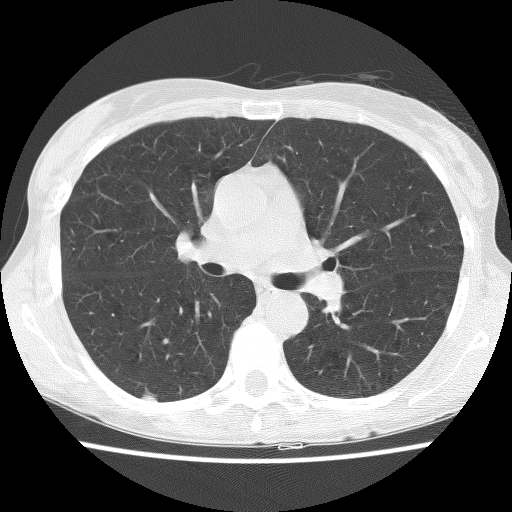
Axial slice 76 of 123 of a chest CT (slice 1 is the lowest), reconstructed with the BONE kernel at 140 kVp; 2.50 mm slice thickness and 300 mm image width.
Pulmonary nodule at left=140, top=394, right=156, bottom=402 (box = that reader's outline on this slice), outlined by one of the four readers; longest diameter on this slice 9.7 mm. Ratings by that reader, for the whole nodule: texture 5/5 (solid); margin 5/5 (circumscribed); sphericity 5/5 (round); calcification absent; internal structure soft tissue; subtlety 5/5; malignancy likelihood 2/5. Scale key (1–5): texture non-solid→solid, margin indistinct→circumscribed, sphericity linear→round, subtlety extremely subtle→obvious, malignancy likelihood highly unlikely→highly suspicious of cancer. Box edges are in pixels from the top-left corner of the image.